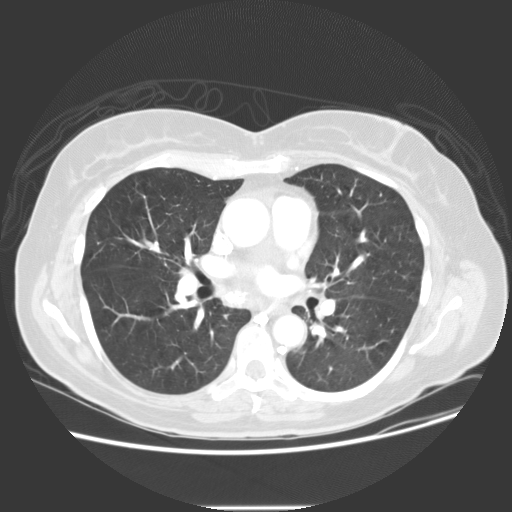
One axial slice (76 of 133, counting up from the lowest) of a chest CT acquired at 120 kVp with the STANDARD kernel; the image is 380 mm wide and the slice is 2.50 mm thick.
None of the four readers outlined a nodule of 3 mm or more on this slice.